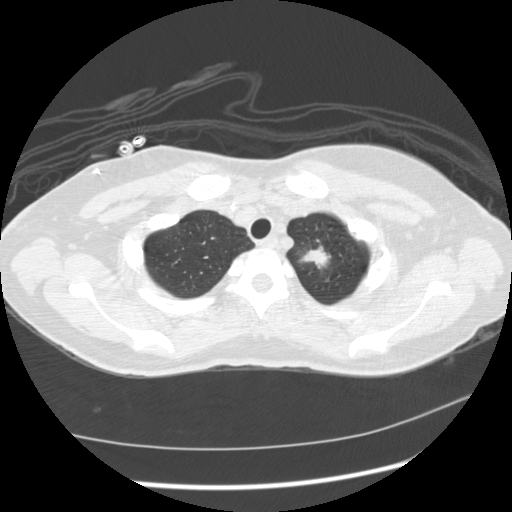
One axial slice (177 of 209, counting up from the lowest) of a chest CT acquired at 120 kVp with the STANDARD kernel; the image is 355 mm wide and the slice is 1.25 mm thick.
Pulmonary nodule outlined by all four readers; box left=297, top=244, right=331, bottom=269 (the union of the readers' outlines on this slice); the four outlines give a longest diameter on this slice between 19.7 and 23.7 mm. Ratings across the readers, for the whole nodule: texture from 4/5 to 5/5 (solid) across the four readers; margin from 3/5 to 4/5 across the four readers; sphericity from 2/5 to 5/5 (round) across the four readers; calcification absent from all four readers; internal structure soft tissue, all four readers agreeing; subtlety 5/5 from all four readers; malignancy likelihood rated between 3 and 5 out of 5 by the four readers. Scale key (1–5): texture non-solid→solid, margin indistinct→circumscribed, sphericity linear→round, subtlety extremely subtle→obvious, malignancy likelihood highly unlikely→highly suspicious of cancer. Box edges are in pixels from the top-left corner of the image.